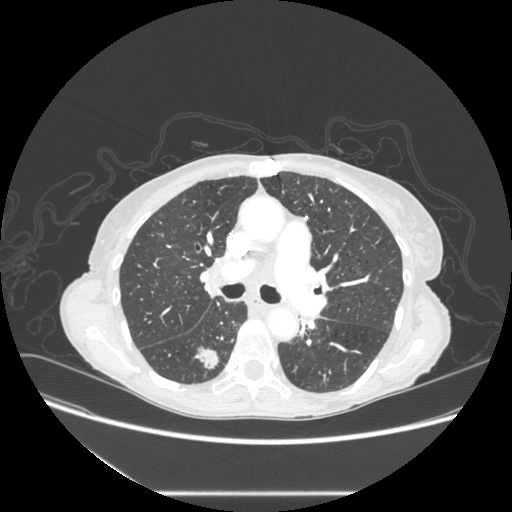
Slice 180/289 of a chest CT, counting up from the lowest; image width 391 mm, slice thickness 1.25 mm. Pulmonary nodule, outlined by all four readers. Box on this slice left=194, top=345, right=219, bottom=369, the union of the readers' outlines on this slice; longest diameter on this slice 19.6–21.7 mm across the four outlines. Ratings across the readers, for the whole nodule: texture from 4/5 to 5/5 (solid) across the four readers; margin 4/5, all four readers agreeing; sphericity from 3/5 (ovoid) to 5/5 (round) across the four readers; calcification absent, all four readers agreeing; internal structure soft tissue from all four readers; subtlety 4–5/5 (the readers disagree); malignancy likelihood rated between 3 and 5 out of 5 by the four readers. Scale key (1–5): texture non-solid→solid, margin indistinct→circumscribed, sphericity linear→round, subtlety extremely subtle→obvious, malignancy likelihood highly unlikely→highly suspicious of cancer. Box edges are in pixels from the top-left corner of the image.
Scan settings: 120 kVp, STANDARD reconstruction kernel.